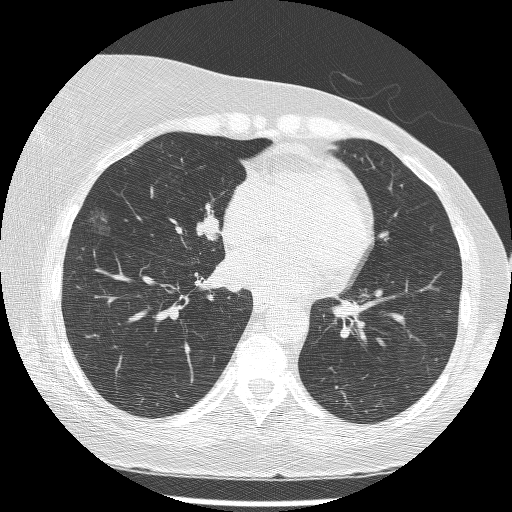
This is axial slice 79 of 209 (slice 1 is the lowest) of a chest CT; the image is 316 mm wide and the slice is 1.25 mm thick. Three pulmonary nodules on this slice, listed from the image's left to its right. (1) Pulmonary nodule outlined by three of the four readers; box left=78, top=206, right=111, bottom=237 (the union of the readers' outlines on this slice); longest diameter on this slice 21.2 mm on average over the three outlines (19.7–23.6 mm). The readers' prevailing ratings and who disagreed, for the whole nodule: texture 1/5 (non-solid), all three readers agreeing; margin 1/5 (indistinct), all three readers agreeing; sphericity 4/5 by two of three readers; the rest gave 3/5 (ovoid) (one); calcification absent, all three readers agreeing; internal structure soft tissue from all three readers; subtlety split among the readers: 1/5 (one), 2/5 (one), 3/5 (one); malignancy likelihood split among the readers: 3/5 (one), 4/5 (one), 5/5 (one). (2) Pulmonary nodule, outlined by three of the four readers. Box on this slice left=195, top=215, right=220, bottom=241, the union of the readers' outlines on this slice; longest diameter on this slice 15.7–17.2 mm across the three outlines. Ratings across the readers, for the whole nodule: texture 5/5 (solid) from all three readers; margin from 4/5 to 5/5 (circumscribed) across the three readers; sphericity from 3/5 (ovoid) to 4/5 across the three readers; calcification absent, all three readers agreeing; internal structure soft tissue from all three readers; subtlety 5/5 from all three readers; malignancy likelihood 5/5, all three readers agreeing. (3) Pulmonary nodule, outlined by one of the four readers. Box on this slice left=353, top=154, right=356, bottom=158, that reader's outline on this slice; longest diameter on this slice 2.8 mm. Ratings by that reader, for the whole nodule: texture 3/5 (part-solid); margin 1/5 (indistinct); sphericity 3/5 (ovoid); calcification absent; internal structure soft tissue; subtlety 3/5; malignancy likelihood 3/5. Scale key (1–5): texture non-solid→solid, margin indistinct→circumscribed, sphericity linear→round, subtlety extremely subtle→obvious, malignancy likelihood highly unlikely→highly suspicious of cancer. Box edges are in pixels from the top-left corner of the image.
Tube voltage 120 kVp; convolution kernel BONE.